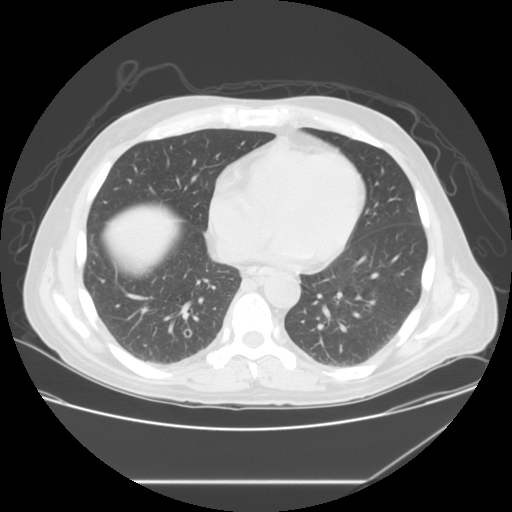
One axial slice (67 of 133, counting up from the lowest) of a chest CT acquired at 120 kVp with the STANDARD kernel; the image is 400 mm wide and the slice is 2.50 mm thick.
Pulmonary nodule, outlined by three of the four readers. Box on this slice left=182, top=328, right=193, bottom=339, the union of the readers' outlines on this slice; the three outlines give a longest diameter on this slice between 7.7 and 8.9 mm. Ratings across the readers, for the whole nodule: texture from 2/5 to 5/5 (solid) across the three readers; margin from 4/5 to 5/5 (circumscribed) across the three readers; sphericity from 4/5 to 5/5 (round) across the three readers; calcification absent from all three readers; internal structure: air (two), soft tissue (one); subtlety from 3/5 to 4/5 across the three readers; malignancy likelihood 3–4/5 (the readers disagree). Scale key (1–5): texture non-solid→solid, margin indistinct→circumscribed, sphericity linear→round, subtlety extremely subtle→obvious, malignancy likelihood highly unlikely→highly suspicious of cancer. Box edges are in pixels from the top-left corner of the image.